One axial slice (223 of 327, counting up from the lowest) of a chest CT acquired at 120 kVp with the B45f kernel; the image is 280 mm wide and the slice is 1.00 mm thick.
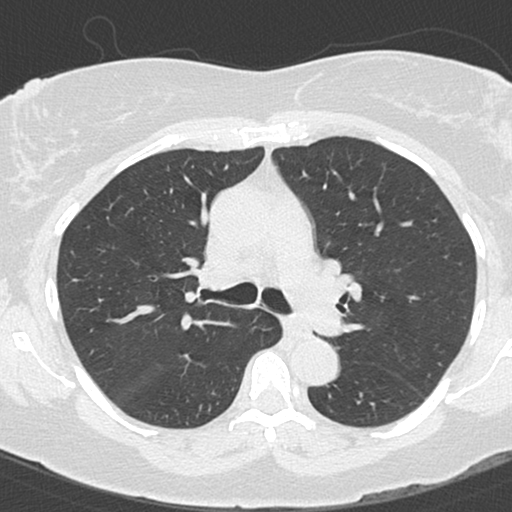
None of the four readers outlined a nodule of 3 mm or more on this slice.